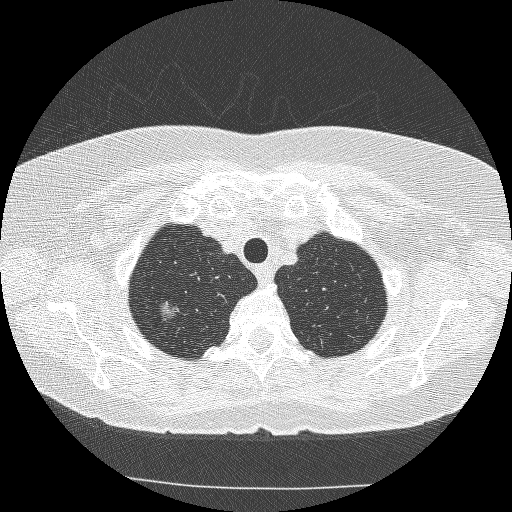
Axial chest CT slice 230 of 253 (counted from the lowest slice); tube voltage 120 kVp, convolution kernel BONE; slices 1.25 mm thick, image width 320 mm.
Pulmonary nodule at left=158, top=301, right=180, bottom=322 (box = the union of the readers' outlines on this slice), outlined by all four readers; the four outlines give a longest diameter on this slice between 11.6 and 14.2 mm. Ratings across the readers, for the whole nodule: texture from 1/5 (non-solid) to 3/5 (part-solid) across the four readers; margin from 2/5 to 4/5 across the four readers; sphericity from 2/5 to 4/5 across the four readers; calcification absent, all four readers agreeing; internal structure soft tissue from all four readers; subtlety from 3/5 to 5/5 across the four readers; malignancy likelihood rated between 3 and 5 out of 5 by the four readers. Scale key (1–5): texture non-solid→solid, margin indistinct→circumscribed, sphericity linear→round, subtlety extremely subtle→obvious, malignancy likelihood highly unlikely→highly suspicious of cancer. Box edges are in pixels from the top-left corner of the image.